Chest CT, axial plane, 120 kVp, kernel D. Slice 239/321 from the bottom of the scan; thickness 2.00 mm; image width 285 mm.
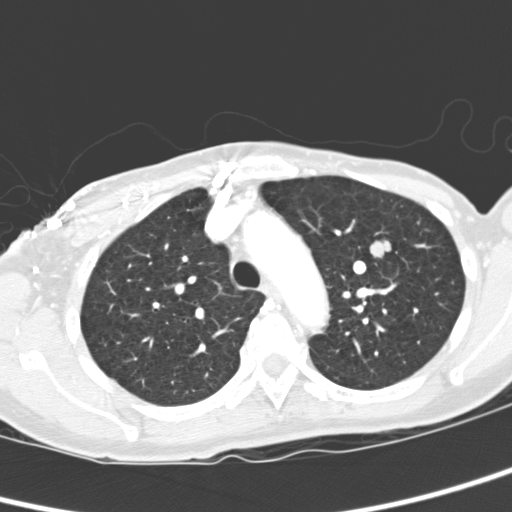
Pulmonary nodule at left=368, top=239, right=392, bottom=260 (box = the union of the readers' outlines on this slice), outlined by all four readers; longest diameter on this slice 12.8 mm on average over the four outlines (11.7–13.6 mm). The readers' prevailing ratings and who disagreed, for the whole nodule: texture 5/5 (solid), all four readers agreeing; margin 5/5 (circumscribed), all four readers agreeing; sphericity split among the readers: 4/5 (two), 5/5 (round) (two); calcification absent from all four readers; internal structure soft tissue from all four readers; subtlety 5/5 from all four readers; malignancy likelihood 5/5 by two of four readers; the rest gave 2/5 (one), 3/5 (one). Scale key (1–5): texture non-solid→solid, margin indistinct→circumscribed, sphericity linear→round, subtlety extremely subtle→obvious, malignancy likelihood highly unlikely→highly suspicious of cancer. Box edges are in pixels from the top-left corner of the image.